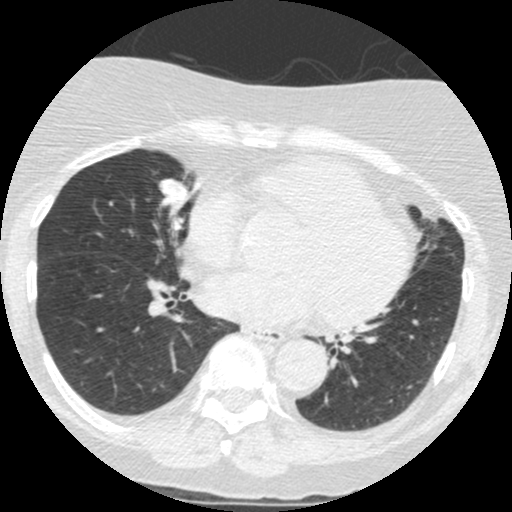
One axial slice (167 of 426, counting up from the lowest) of a chest CT acquired at 120 kVp with the STANDARD kernel; the image is 280 mm wide and the slice is 1.25 mm thick.
Pulmonary nodule at left=158, top=178, right=190, bottom=214 (box = the union of the readers' outlines on this slice), outlined by all four readers; the four outlines give a longest diameter on this slice between 16.7 and 20.2 mm. Ratings across the readers, for the whole nodule: texture from 4/5 to 5/5 (solid) across the four readers; margin from 2/5 to 5/5 (circumscribed) across the four readers; sphericity from 3/5 (ovoid) to 5/5 (round) across the four readers; calcification: absent (three), non-central calcification (one); internal structure soft tissue, all four readers agreeing; subtlety 3–5/5 (the readers disagree); malignancy likelihood rated between 2 and 4 out of 5 by the four readers. Scale key (1–5): texture non-solid→solid, margin indistinct→circumscribed, sphericity linear→round, subtlety extremely subtle→obvious, malignancy likelihood highly unlikely→highly suspicious of cancer. Box edges are in pixels from the top-left corner of the image.